One axial slice (129 of 327, counting up from the lowest) of a chest CT acquired at 120 kVp with the B45f kernel; the image is 340 mm wide and the slice is 1.00 mm thick.
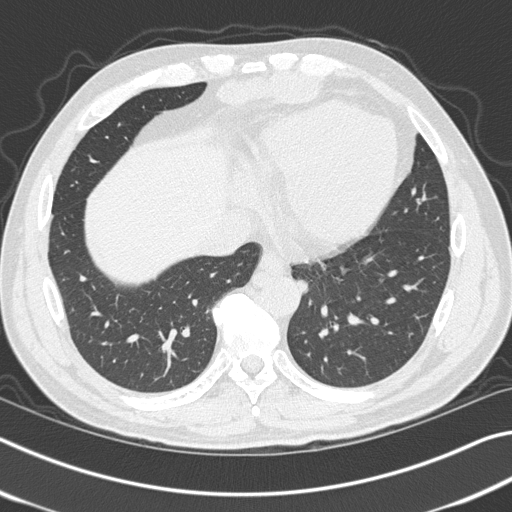
Pulmonary nodule at left=295, top=279, right=309, bottom=296 (box = the union of the readers' outlines on this slice), outlined by three of the four readers; median longest diameter on this slice 10.4 mm (readers' outlines 9.8–12.9 mm). Median ratings and the readers' spread, for the whole nodule: texture 5/5 (solid), all three readers agreeing; median margin 5/5 (circumscribed) (readers ranged 4/5 to 5/5 (circumscribed)); sphericity 4/5 at the median of three readers, spread 3/5 (ovoid) to 5/5 (round); calcification absent from all three readers; internal structure soft tissue, all three readers agreeing; median subtlety 3/5 (readers ranged 1–4); median malignancy likelihood 4/5 (readers ranged 2–4). Scale key (1–5): texture non-solid→solid, margin indistinct→circumscribed, sphericity linear→round, subtlety extremely subtle→obvious, malignancy likelihood highly unlikely→highly suspicious of cancer. Box edges are in pixels from the top-left corner of the image.